Axial slice 94 of 100 of a chest CT (slice 1 is the lowest), reconstructed with the FC01 kernel at 135 kVp; 3.00 mm slice thickness and 276 mm image width.
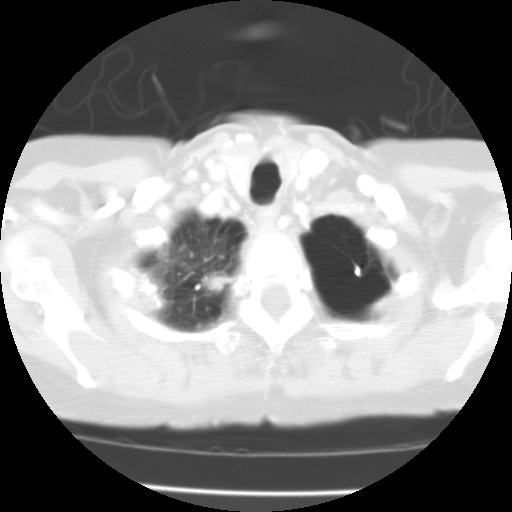
Pulmonary nodule at left=354, top=266, right=361, bottom=277 (box = that reader's outline on this slice), outlined by one of the four readers; longest diameter on this slice 6.2 mm. That reader's ratings, for the whole nodule: texture 5/5 (solid); margin 5/5 (circumscribed); sphericity 3/5 (ovoid); calcification solid calcification; internal structure soft tissue; subtlety 3/5; malignancy likelihood 1/5. Scale key (1–5): texture non-solid→solid, margin indistinct→circumscribed, sphericity linear→round, subtlety extremely subtle→obvious, malignancy likelihood highly unlikely→highly suspicious of cancer. Box edges are in pixels from the top-left corner of the image.